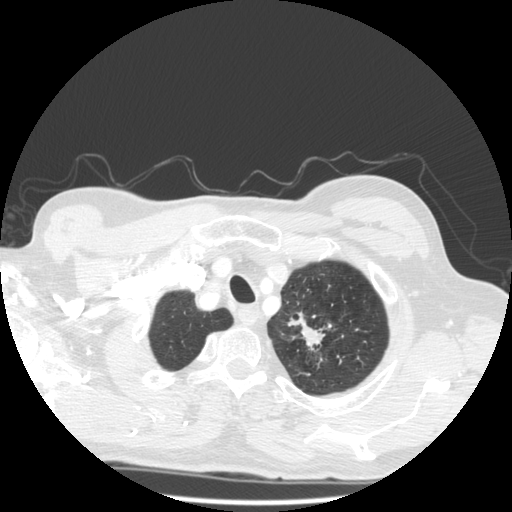
Chest CT, axial plane, 140 kVp, kernel STANDARD. Slice 454/501 from the bottom of the scan; thickness 1.25 mm; image width 360 mm.
Pulmonary nodule outlined by three of the four readers; box left=287, top=311, right=325, bottom=352 (the union of the readers' outlines on this slice); median longest diameter on this slice 27.8 mm (readers' outlines 22.4–31.5 mm). Median ratings and the readers' spread, for the whole nodule: texture 5/5 (solid) at the median of three readers, spread 4/5 to 5/5 (solid); margin 3/5 at the median of three readers, spread 1/5 (indistinct) to 5/5 (circumscribed); sphericity 3/5 (ovoid) at the median of three readers, spread 2/5 to 5/5 (round); calcification absent from all three readers; internal structure soft tissue from all three readers; subtlety 5/5 from all three readers; median malignancy likelihood 5/5 (readers ranged 4–5). Scale key (1–5): texture non-solid→solid, margin indistinct→circumscribed, sphericity linear→round, subtlety extremely subtle→obvious, malignancy likelihood highly unlikely→highly suspicious of cancer. Box edges are in pixels from the top-left corner of the image.